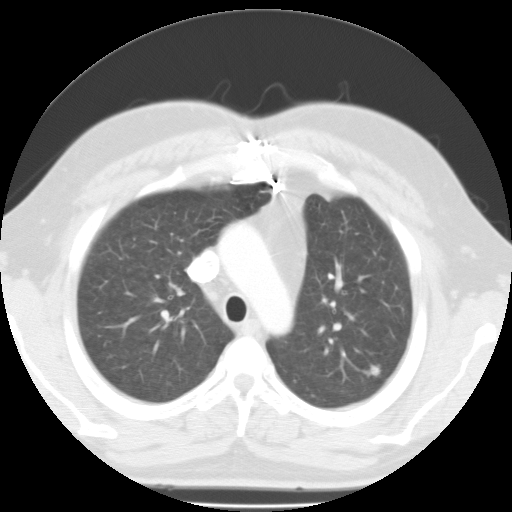
One axial slice (75 of 99, counting up from the lowest) of a chest CT acquired at 135 kVp with the FC01 kernel; the image is 357 mm wide and the slice is 3.00 mm thick.
Pulmonary nodule at left=368, top=365, right=380, bottom=376 (box = the union of the readers' outlines on this slice), outlined by three of the four readers; longest diameter on this slice 8.9 mm on average over the three outlines (7.6–10.1 mm). Ratings, by the readers' most common answer with dissent counted, for the whole nodule: most readers (two of three) put texture at 4/5, others 5/5 (solid) (one); most readers (two of three) put margin at 2/5, others 3/5 (one); most readers (two of three) put sphericity at 4/5, others 3/5 (ovoid) (one); calcification absent, all three readers agreeing; internal structure soft tissue from all three readers; subtlety split among the readers: 3/5 (one), 4/5 (one), 5/5 (one); malignancy likelihood 3/5 by two of three readers; the rest gave 4/5 (one). Scale key (1–5): texture non-solid→solid, margin indistinct→circumscribed, sphericity linear→round, subtlety extremely subtle→obvious, malignancy likelihood highly unlikely→highly suspicious of cancer. Box edges are in pixels from the top-left corner of the image.